Chest CT, axial plane, 140 kVp, kernel BONE. Slice 79/123 from the bottom of the scan; thickness 2.50 mm; image width 300 mm.
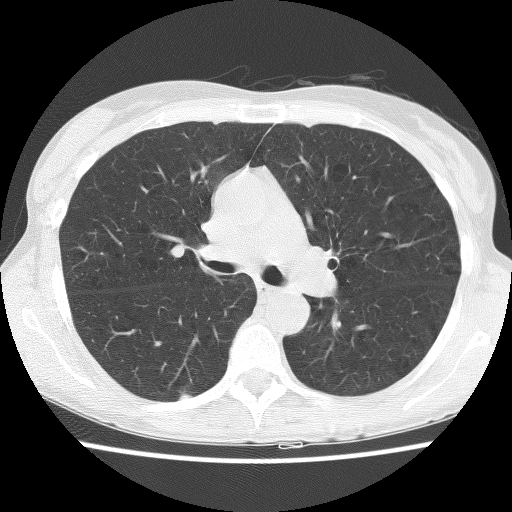
Pulmonary nodule at left=179, top=394, right=192, bottom=400 (box = that reader's outline on this slice), outlined by one of the four readers; longest diameter on this slice 8.0 mm. Ratings by that reader, for the whole nodule: texture 5/5 (solid); margin 5/5 (circumscribed); sphericity 5/5 (round); calcification absent; internal structure soft tissue; subtlety 5/5; malignancy likelihood 2/5. Scale key (1–5): texture non-solid→solid, margin indistinct→circumscribed, sphericity linear→round, subtlety extremely subtle→obvious, malignancy likelihood highly unlikely→highly suspicious of cancer. Box edges are in pixels from the top-left corner of the image.